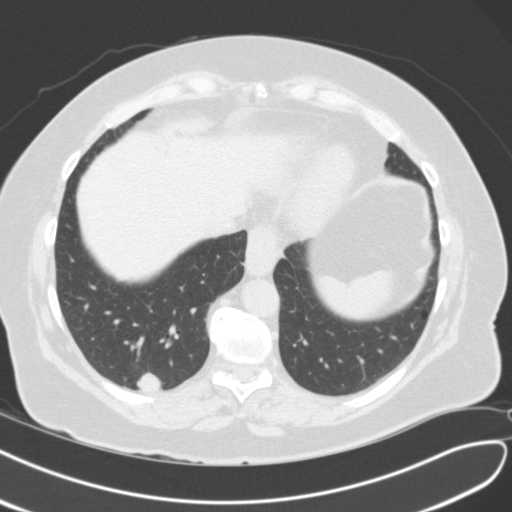
Axial slice 36 of 106 of a chest CT (slice 1 is the lowest), reconstructed with the B31f kernel at 120 kVp; 3.00 mm slice thickness and 361 mm image width.
Pulmonary nodule, outlined by all four readers. Box on this slice left=136, top=373, right=165, bottom=392, the union of the readers' outlines on this slice; longest diameter on this slice 18.1 mm on average over the four outlines (17.0–20.7 mm). The readers' prevailing ratings and who disagreed, for the whole nodule: texture 5/5 (solid) by three of four readers; the rest gave 4/5 (one); margin 4/5 by two of four readers; the rest gave 3/5 (one), 5/5 (circumscribed) (one); most readers (three of four) put sphericity at 5/5 (round), others 4/5 (one); calcification absent, all four readers agreeing; internal structure soft tissue by three of four readers, air (one); most readers (three of four) put subtlety at 5/5, others 4/5 (one); malignancy likelihood 3/5 by two of four readers; the rest gave 1/5 (one), 5/5 (one). Scale key (1–5): texture non-solid→solid, margin indistinct→circumscribed, sphericity linear→round, subtlety extremely subtle→obvious, malignancy likelihood highly unlikely→highly suspicious of cancer. Box edges are in pixels from the top-left corner of the image.